Chest CT, axial plane, 120 kVp, kernel BONE. Slice 218/241 from the bottom of the scan; thickness 1.25 mm; image width 360 mm.
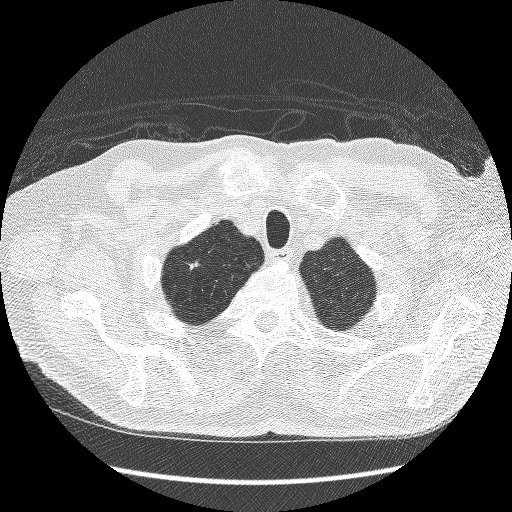
Pulmonary nodule outlined by three of the four readers; box left=189, top=261, right=200, bottom=270 (the union of the readers' outlines on this slice); longest diameter on this slice 7.2–8.8 mm across the three outlines. Ratings across the readers, for the whole nodule: texture 5/5 (solid), all three readers agreeing; margin from 3/5 to 5/5 (circumscribed) across the three readers; sphericity from 2/5 to 3/5 (ovoid) across the three readers; calcification absent from all three readers; internal structure soft tissue, all three readers agreeing; subtlety rated between 3 and 5 out of 5 by the three readers; malignancy likelihood rated between 2 and 3 out of 5 by the three readers. Scale key (1–5): texture non-solid→solid, margin indistinct→circumscribed, sphericity linear→round, subtlety extremely subtle→obvious, malignancy likelihood highly unlikely→highly suspicious of cancer. Box edges are in pixels from the top-left corner of the image.